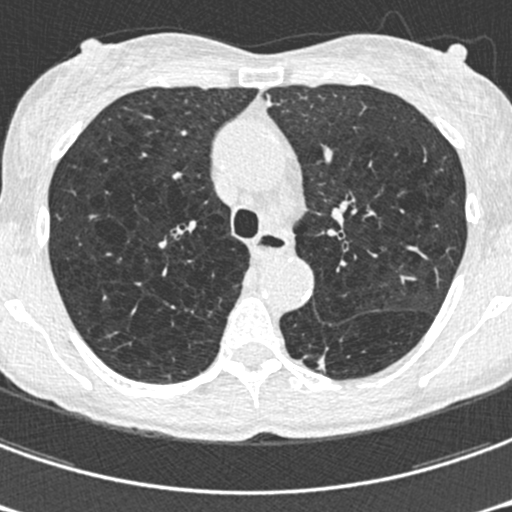
This is axial slice 432 of 633 (slice 1 is the lowest) of a chest CT; the image is 277 mm wide and the slice is 0.60 mm thick. Pulmonary nodule outlined by one of the four readers; box left=315, top=355, right=326, bottom=374 (that reader's outline on this slice); longest diameter on this slice 10.5 mm. That reader's ratings, for the whole nodule: texture 5/5 (solid); margin 1/5 (indistinct); sphericity 2/5; calcification absent; internal structure soft tissue; subtlety 4/5; malignancy likelihood 3/5. Scale key (1–5): texture non-solid→solid, margin indistinct→circumscribed, sphericity linear→round, subtlety extremely subtle→obvious, malignancy likelihood highly unlikely→highly suspicious of cancer. Box edges are in pixels from the top-left corner of the image.
Acquired at 120 kVp and reconstructed with the B30f kernel.